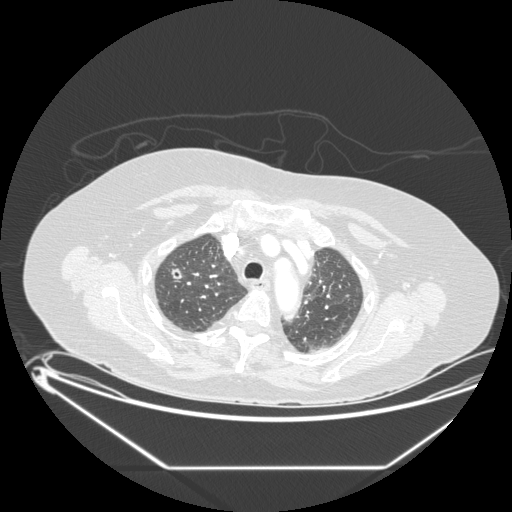
Chest CT, axial plane, 120 kVp, kernel STANDARD. Slice 162/197 from the bottom of the scan; thickness 1.25 mm; image width 440 mm.
Pulmonary nodule at left=170, top=268, right=182, bottom=279 (box = the union of the readers' outlines on this slice), outlined by all four readers; longest diameter on this slice 10.0–12.4 mm across the four outlines. Ratings across the readers, for the whole nodule: texture from 3/5 (part-solid) to 5/5 (solid) across the four readers; margin from 2/5 to 5/5 (circumscribed) across the four readers; sphericity from 4/5 to 5/5 (round) across the four readers; calcification absent from all four readers; internal structure: soft tissue (three), air (one); subtlety rated between 3 and 5 out of 5 by the four readers; malignancy likelihood from 2/5 to 4/5 across the four readers. Scale key (1–5): texture non-solid→solid, margin indistinct→circumscribed, sphericity linear→round, subtlety extremely subtle→obvious, malignancy likelihood highly unlikely→highly suspicious of cancer. Box edges are in pixels from the top-left corner of the image.